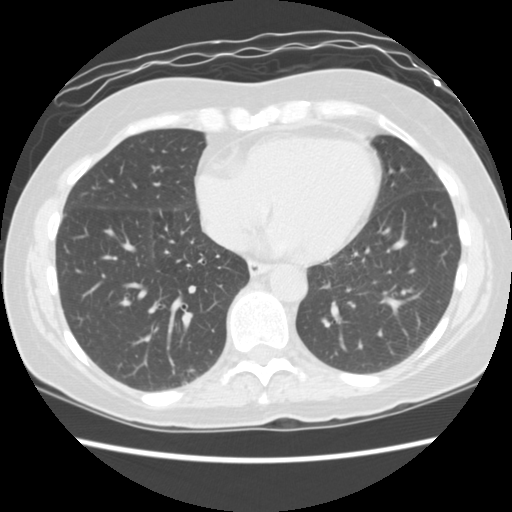
One axial slice (49 of 156, counting up from the lowest) of a chest CT acquired at 120 kVp with the STANDARD kernel; the image is 330 mm wide and the slice is 2.50 mm thick.
Pulmonary nodule outlined by two of the four readers; box left=181, top=381, right=186, bottom=385 (the union of the readers' outlines on this slice); the two outlines give a longest diameter on this slice of 3.2 mm. The readers' ratings, as ranges where they differ, for the whole nodule: texture 5/5 (solid), both readers agreeing; margin from 4/5 to 5/5 (circumscribed) across the two readers; sphericity 4/5 from both readers; calcification absent, both readers agreeing; internal structure soft tissue from both readers; subtlety from 4/5 to 5/5 across the two readers; malignancy likelihood rated between 2 and 3 out of 5 by the two readers. Scale key (1–5): texture non-solid→solid, margin indistinct→circumscribed, sphericity linear→round, subtlety extremely subtle→obvious, malignancy likelihood highly unlikely→highly suspicious of cancer. Box edges are in pixels from the top-left corner of the image.